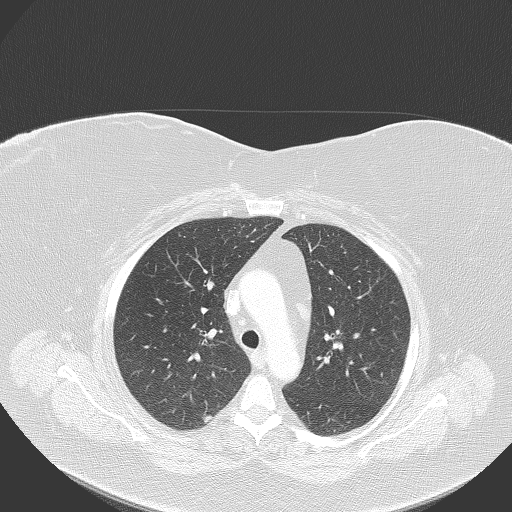
One axial slice (240 of 320, counting up from the lowest) of a chest CT acquired at 120 kVp with the B70f kernel; the image is 393 mm wide and the slice is 2.00 mm thick.
Pulmonary nodule at left=203, top=414, right=213, bottom=423 (box = the union of the readers' outlines on this slice), outlined by two of the four readers; longest diameter on this slice 7.7–8.0 mm across the two outlines. Ratings across the readers, for the whole nodule: texture from 1/5 (non-solid) to 4/5 across the two readers; margin from 2/5 to 3/5 across the two readers; sphericity from 3/5 (ovoid) to 5/5 (round) across the two readers; calcification absent, both readers agreeing; internal structure soft tissue, both readers agreeing; subtlety rated between 1 and 3 out of 5 by the two readers; malignancy likelihood rated between 2 and 3 out of 5 by the two readers. Scale key (1–5): texture non-solid→solid, margin indistinct→circumscribed, sphericity linear→round, subtlety extremely subtle→obvious, malignancy likelihood highly unlikely→highly suspicious of cancer. Box edges are in pixels from the top-left corner of the image.